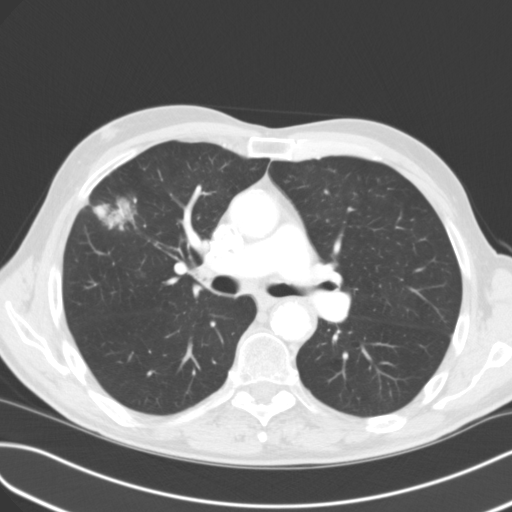
Axial slice 68 of 114 of a chest CT (slice 1 is the lowest), reconstructed with the B31f kernel at 120 kVp; 3.00 mm slice thickness and 353 mm image width.
Pulmonary nodule at left=92, top=197, right=137, bottom=231 (box = the union of the readers' outlines on this slice), outlined by all four readers; longest diameter on this slice 29.8 mm on average over the four outlines (28.8–30.7 mm). Ratings, by the readers' most common answer with dissent counted, for the whole nodule: texture split among the readers: 4/5 (two), 5/5 (solid) (two); margin 4/5 by two of four readers; the rest gave 3/5 (one), 5/5 (circumscribed) (one); sphericity split among the readers: 3/5 (ovoid) (two), 4/5 (two); calcification absent from all four readers; internal structure soft tissue from all four readers; subtlety 5/5, all four readers agreeing; malignancy likelihood 4/5 by two of four readers; the rest gave 3/5 (one), 5/5 (one). Scale key (1–5): texture non-solid→solid, margin indistinct→circumscribed, sphericity linear→round, subtlety extremely subtle→obvious, malignancy likelihood highly unlikely→highly suspicious of cancer. Box edges are in pixels from the top-left corner of the image.